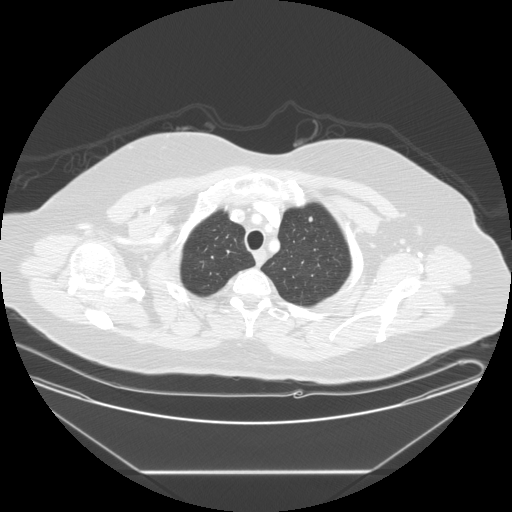
Chest CT, axial plane, 120 kVp, kernel STANDARD. Slice 194/225 from the bottom of the scan; thickness 1.25 mm; image width 424 mm.
Pulmonary nodule outlined by all four readers; box left=308, top=216, right=313, bottom=223 (the union of the readers' outlines on this slice); median longest diameter on this slice 5.8 mm (readers' outlines 5.6–6.3 mm). Ratings, median across the readers with their spread, for the whole nodule: texture 5/5 (solid), all four readers agreeing; median margin 4.5/5 (readers ranged 4/5 to 5/5 (circumscribed)); median sphericity 4/5 (readers ranged 4/5 to 5/5 (round)); calcification absent, all four readers agreeing; internal structure soft tissue, all four readers agreeing; median subtlety 3.5/5 (readers ranged 2–5); malignancy likelihood 3/5 at the median of four readers, spread 2–3. Scale key (1–5): texture non-solid→solid, margin indistinct→circumscribed, sphericity linear→round, subtlety extremely subtle→obvious, malignancy likelihood highly unlikely→highly suspicious of cancer. Box edges are in pixels from the top-left corner of the image.